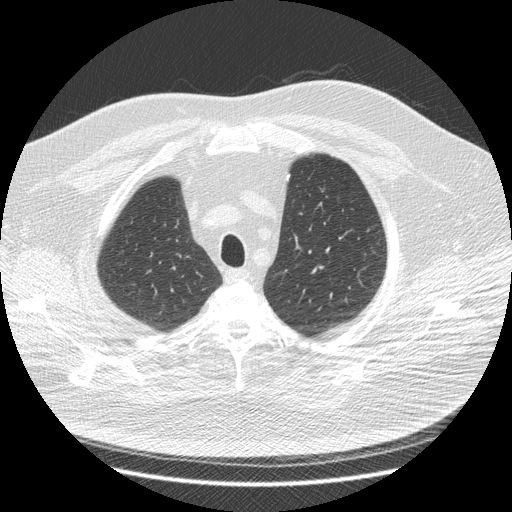
One axial slice (356 of 426, counting up from the lowest) of a chest CT acquired at 120 kVp with the STANDARD kernel; the image is 380 mm wide and the slice is 1.25 mm thick.
Pulmonary nodule outlined by three of the four readers; box left=286, top=173, right=291, bottom=181 (the union of the readers' outlines on this slice); longest diameter on this slice 5.0–7.0 mm across the three outlines. The readers' ratings, as ranges where they differ, for the whole nodule: texture 5/5 (solid) from all three readers; margin 5/5 (circumscribed) from all three readers; sphericity from 2/5 to 4/5 across the three readers; calcification solid calcification from all three readers; internal structure soft tissue from all three readers; subtlety 4–5/5 (the readers disagree); malignancy likelihood 1/5, all three readers agreeing. Scale key (1–5): texture non-solid→solid, margin indistinct→circumscribed, sphericity linear→round, subtlety extremely subtle→obvious, malignancy likelihood highly unlikely→highly suspicious of cancer. Box edges are in pixels from the top-left corner of the image.